Axial slice 113 of 129 of a chest CT (slice 1 is the lowest), reconstructed with the BONE kernel at 140 kVp; 2.50 mm slice thickness and 330 mm image width.
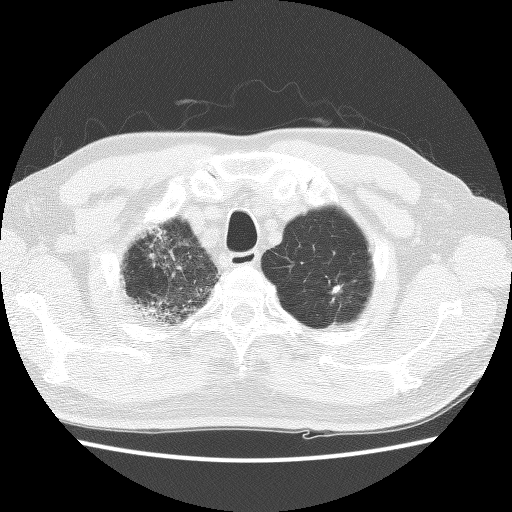
Pulmonary nodule, outlined by all four readers. Box on this slice left=332, top=285, right=341, bottom=293, the union of the readers' outlines on this slice; median longest diameter on this slice 5.5 mm (readers' outlines 5.0–7.8 mm). Median ratings and the readers' spread, for the whole nodule: texture 4.5/5 at the median of four readers, spread 4/5 to 5/5 (solid); margin 3.5/5 at the median of four readers, spread 2/5 to 5/5 (circumscribed); median sphericity 3.5/5 (readers ranged 2/5 to 4/5); calcification split among the readers: absent (two), central calcification (two); internal structure soft tissue, all four readers agreeing; median subtlety 4.5/5 (readers ranged 4–5); malignancy likelihood 2/5 at the median of four readers, spread 1–5. Scale key (1–5): texture non-solid→solid, margin indistinct→circumscribed, sphericity linear→round, subtlety extremely subtle→obvious, malignancy likelihood highly unlikely→highly suspicious of cancer. Box edges are in pixels from the top-left corner of the image.